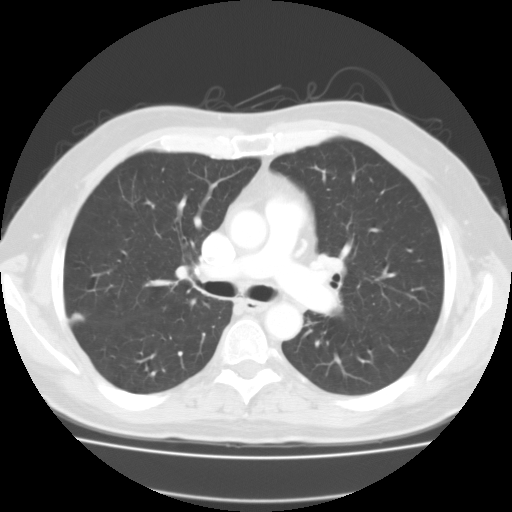
This is axial slice 84 of 127 (slice 1 is the lowest) of a chest CT; the image is 384 mm wide and the slice is 3.00 mm thick. Pulmonary nodule, outlined by all four readers. Box on this slice left=67, top=312, right=85, bottom=325, the union of the readers' outlines on this slice; the four outlines give a longest diameter on this slice between 11.1 and 13.1 mm. Ratings across the readers, for the whole nodule: texture from 1/5 (non-solid) to 5/5 (solid) across the four readers; margin from 2/5 to 3/5 across the four readers; sphericity 3/5 (ovoid) from all four readers; calcification absent from all four readers; internal structure soft tissue from all four readers; subtlety 3–5/5 (the readers disagree); malignancy likelihood from 2/5 to 4/5 across the four readers. Scale key (1–5): texture non-solid→solid, margin indistinct→circumscribed, sphericity linear→round, subtlety extremely subtle→obvious, malignancy likelihood highly unlikely→highly suspicious of cancer. Box edges are in pixels from the top-left corner of the image.
Tube voltage 135 kVp; convolution kernel FC01.